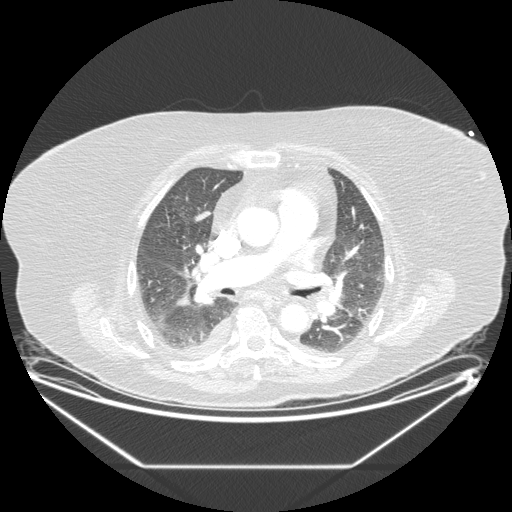
Axial chest CT slice 109 of 206 (counted from the lowest slice); tube voltage 120 kVp, convolution kernel STANDARD; slices 1.25 mm thick, image width 460 mm.
Pulmonary nodule at left=195, top=210, right=210, bottom=222 (box = the union of the readers' outlines on this slice), outlined by three of the four readers; median longest diameter on this slice 15.3 mm (readers' outlines 14.1–16.2 mm). Median ratings and the readers' spread, for the whole nodule: median texture 5/5 (solid) (readers ranged 1/5 (non-solid) to 5/5 (solid)); margin 4/5, all three readers agreeing; sphericity 3/5 (ovoid) at the median of three readers, spread 2/5 to 3/5 (ovoid); calcification absent from all three readers; internal structure soft tissue from all three readers; subtlety 5/5 at the median of three readers, spread 4–5; malignancy likelihood 5/5 at the median of three readers, spread 3–5. Scale key (1–5): texture non-solid→solid, margin indistinct→circumscribed, sphericity linear→round, subtlety extremely subtle→obvious, malignancy likelihood highly unlikely→highly suspicious of cancer. Box edges are in pixels from the top-left corner of the image.